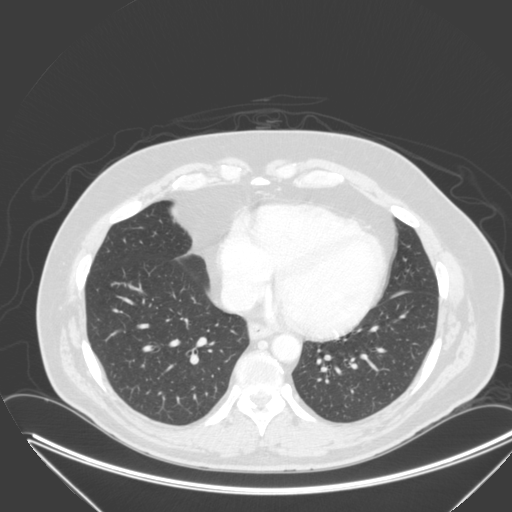
Axial slice 114 of 315 of a chest CT (slice 1 is the lowest), reconstructed with the B kernel at 120 kVp; 2.00 mm slice thickness and 425 mm image width.
Pulmonary nodule outlined by all four readers, one of them on this slice; box left=339, top=352, right=345, bottom=356 (the one reader's outline on this slice); longest diameter on this slice 5.2 mm. Median ratings and the readers' spread, for the whole nodule: median texture 5/5 (solid) (readers ranged 4/5 to 5/5 (solid)); median margin 5/5 (circumscribed) (readers ranged 4/5 to 5/5 (circumscribed)); sphericity 5/5 (round) at the median of four readers, spread 4/5 to 5/5 (round); calcification absent from all four readers; internal structure soft tissue from all four readers; median subtlety 4/5 (readers ranged 3–5); median malignancy likelihood 3/5 (readers ranged 3–5). Scale key (1–5): texture non-solid→solid, margin indistinct→circumscribed, sphericity linear→round, subtlety extremely subtle→obvious, malignancy likelihood highly unlikely→highly suspicious of cancer. Box edges are in pixels from the top-left corner of the image.